Axial slice 262 of 506 of a chest CT (slice 1 is the lowest), reconstructed with the B30f kernel at 120 kVp; 0.75 mm slice thickness and 358 mm image width.
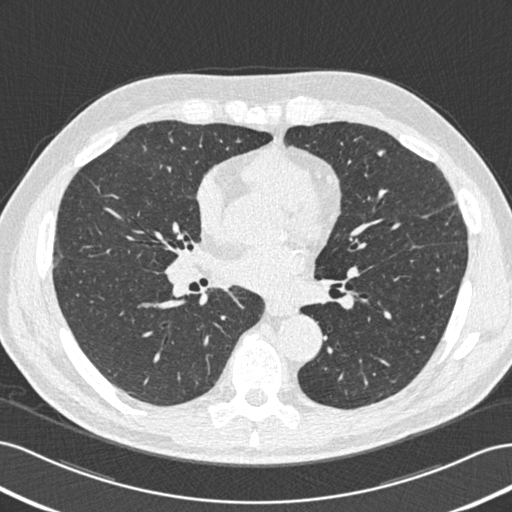
Pulmonary nodule at left=377, top=150, right=385, bottom=157 (box = the union of the readers' outlines on this slice), outlined by two of the four readers; longest diameter on this slice 6.0 mm across the two outlines. The readers' ratings, as ranges where they differ, for the whole nodule: texture 5/5 (solid), both readers agreeing; margin from 3/5 to 5/5 (circumscribed) across the two readers; sphericity from 3/5 (ovoid) to 5/5 (round) across the two readers; calcification absent, both readers agreeing; internal structure soft tissue from both readers; subtlety rated between 2 and 3 out of 5 by the two readers; malignancy likelihood 2/5 from both readers. Scale key (1–5): texture non-solid→solid, margin indistinct→circumscribed, sphericity linear→round, subtlety extremely subtle→obvious, malignancy likelihood highly unlikely→highly suspicious of cancer. Box edges are in pixels from the top-left corner of the image.